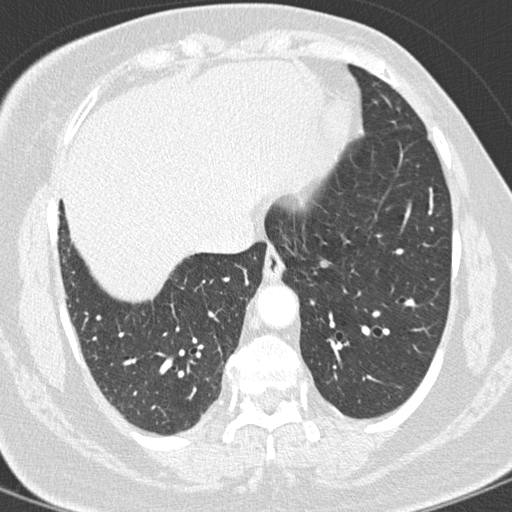
Axial chest CT slice 108 of 298 (counted from the lowest slice); 1.00 mm thick, image width 280 mm. Pulmonary nodule outlined by three of the four readers; box left=319, top=258, right=329, bottom=268 (the union of the readers' outlines on this slice); longest diameter on this slice 5.5 mm on average over the three outlines (4.9–6.4 mm). The readers' prevailing ratings and who disagreed, for the whole nodule: most readers (two of three) put texture at 5/5 (solid), others 4/5 (one); margin 5/5 (circumscribed) by two of three readers; the rest gave 3/5 (one); sphericity split among the readers: 3/5 (ovoid) (one), 4/5 (one), 5/5 (round) (one); calcification absent from all three readers; internal structure soft tissue from all three readers; most readers (two of three) put subtlety at 1/5, others 3/5 (one); most readers (two of three) put malignancy likelihood at 3/5, others 2/5 (one). Scale key (1–5): texture non-solid→solid, margin indistinct→circumscribed, sphericity linear→round, subtlety extremely subtle→obvious, malignancy likelihood highly unlikely→highly suspicious of cancer. Box edges are in pixels from the top-left corner of the image.
Acquired at 120 kVp and reconstructed with the B45f kernel.